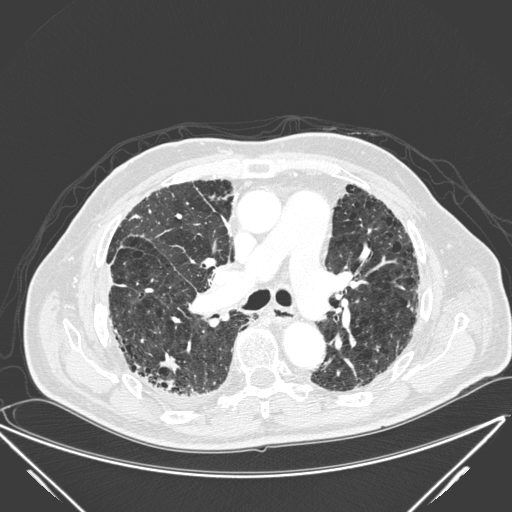
Chest CT, axial plane, 120 kVp, kernel D. Slice 141/278 from the bottom of the scan; thickness 1.00 mm; image width 416 mm.
Pulmonary nodule at left=158, top=353, right=179, bottom=374 (box = the union of the readers' outlines on this slice), outlined by all four readers; longest diameter on this slice 16.2 mm on average over the four outlines (13.9–18.3 mm). The readers' prevailing ratings and who disagreed, for the whole nodule: texture 5/5 (solid) from all four readers; margin split among the readers: 1/5 (indistinct) (one), 2/5 (one), 3/5 (one), 5/5 (circumscribed) (one); most readers (three of four) put sphericity at 2/5, others 5/5 (round) (one); calcification absent, all four readers agreeing; internal structure soft tissue, all four readers agreeing; subtlety split among the readers: 4/5 (two), 5/5 (two); malignancy likelihood 5/5 by two of four readers; the rest gave 3/5 (one), 4/5 (one). Scale key (1–5): texture non-solid→solid, margin indistinct→circumscribed, sphericity linear→round, subtlety extremely subtle→obvious, malignancy likelihood highly unlikely→highly suspicious of cancer. Box edges are in pixels from the top-left corner of the image.